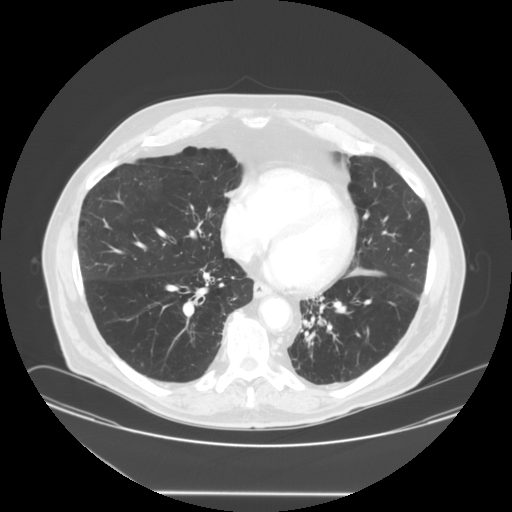
Chest CT, axial plane, 120 kVp, kernel STANDARD. Slice 60/148 from the bottom of the scan; thickness 2.50 mm; image width 440 mm.
The readers outlined no nodule of 3 mm or more on this slice.